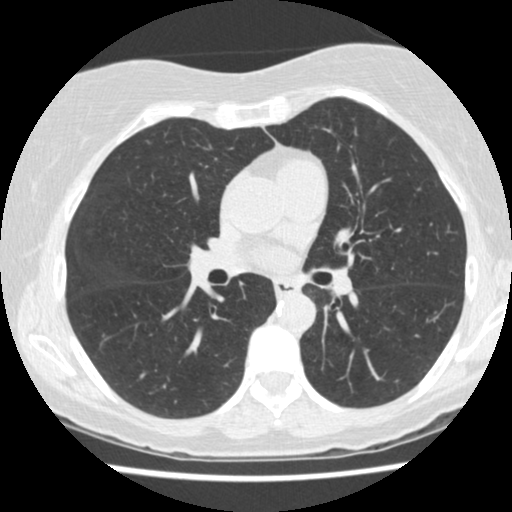
Chest CT, axial plane, 120 kVp, kernel STANDARD. Slice 244/458 from the bottom of the scan; thickness 1.25 mm; image width 300 mm.
Pulmonary nodule outlined by one of the four readers; box left=87, top=229, right=93, bottom=234 (that reader's outline on this slice); longest diameter on this slice 4.2 mm. Ratings by that reader, for the whole nodule: texture 1/5 (non-solid); margin 2/5; sphericity 4/5; calcification absent; internal structure soft tissue; subtlety 2/5; malignancy likelihood 2/5. Scale key (1–5): texture non-solid→solid, margin indistinct→circumscribed, sphericity linear→round, subtlety extremely subtle→obvious, malignancy likelihood highly unlikely→highly suspicious of cancer. Box edges are in pixels from the top-left corner of the image.